Axial slice 77 of 127 of a chest CT (slice 1 is the lowest), reconstructed with the B31s kernel at 130 kVp; 3.00 mm slice thickness and 342 mm image width.
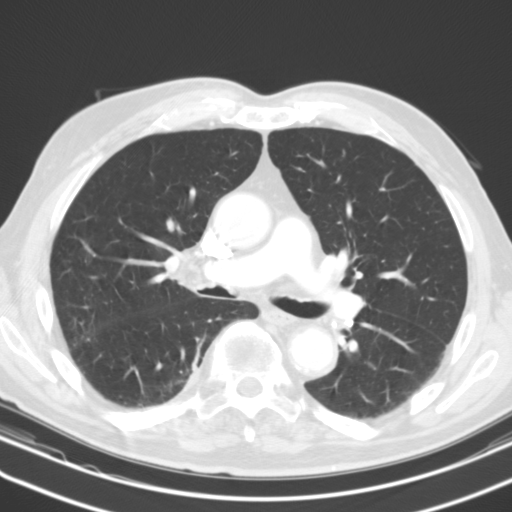
No nodule 3 mm or larger was outlined here by any reader.